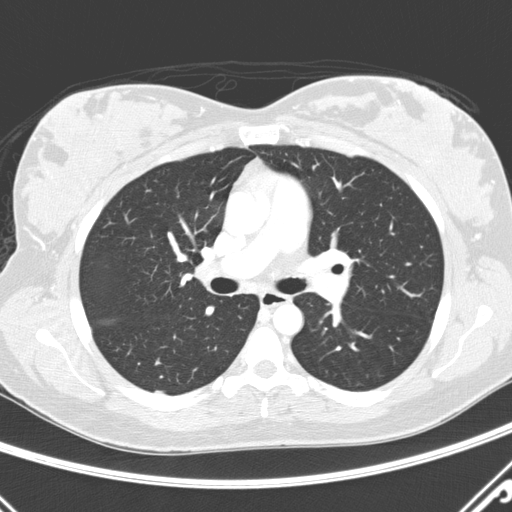
Axial chest CT slice 179 of 290 (counted from the lowest slice); 2.00 mm thick, image width 332 mm. Pulmonary nodule outlined by one of the four readers; box left=154, top=390, right=162, bottom=394 (that reader's outline on this slice); longest diameter on this slice 5.5 mm. Ratings by that reader, for the whole nodule: texture 5/5 (solid); margin 5/5 (circumscribed); sphericity 3/5 (ovoid); calcification absent; internal structure soft tissue; subtlety 5/5; malignancy likelihood 3/5. Scale key (1–5): texture non-solid→solid, margin indistinct→circumscribed, sphericity linear→round, subtlety extremely subtle→obvious, malignancy likelihood highly unlikely→highly suspicious of cancer. Box edges are in pixels from the top-left corner of the image.
Tube voltage 120 kVp; convolution kernel D.